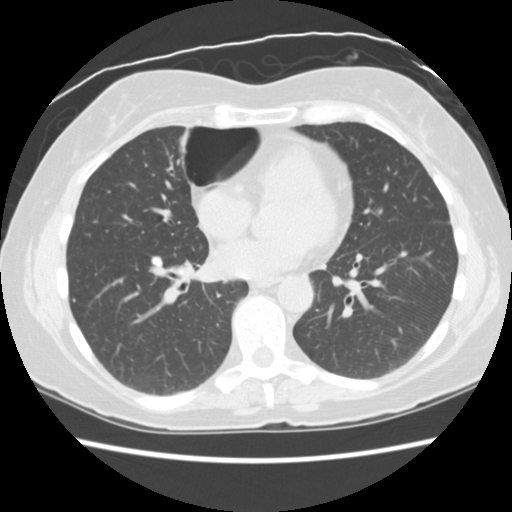
Axial slice 65 of 156 of a chest CT (slice 1 is the lowest), reconstructed with the STANDARD kernel at 120 kVp; 2.50 mm slice thickness and 330 mm image width.
Pulmonary nodule at left=151, top=256, right=163, bottom=267 (box = the union of the readers' outlines on this slice), outlined by all four readers; longest diameter on this slice 8.5 mm on average over the four outlines (7.5–9.2 mm). The readers' prevailing ratings and who disagreed, for the whole nodule: texture 5/5 (solid) from all four readers; margin 5/5 (circumscribed) from all four readers; sphericity split among the readers: 4/5 (two), 5/5 (round) (two); calcification solid calcification, all four readers agreeing; internal structure soft tissue from all four readers; subtlety split among the readers: 4/5 (two), 5/5 (two); malignancy likelihood 1/5, all four readers agreeing. Scale key (1–5): texture non-solid→solid, margin indistinct→circumscribed, sphericity linear→round, subtlety extremely subtle→obvious, malignancy likelihood highly unlikely→highly suspicious of cancer. Box edges are in pixels from the top-left corner of the image.